Axial chest CT slice 144 of 278 (counted from the lowest slice); tube voltage 120 kVp, convolution kernel D; slices 1.00 mm thick, image width 416 mm.
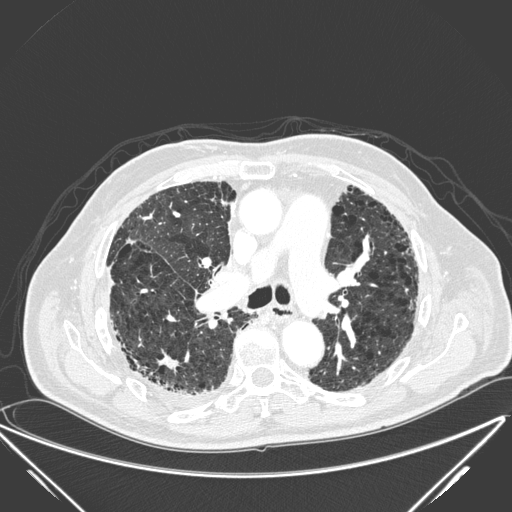
Pulmonary nodule, outlined by all four readers. Box on this slice left=155, top=347, right=179, bottom=375, the union of the readers' outlines on this slice; median longest diameter on this slice 20.3 mm (readers' outlines 15.8–26.2 mm). Ratings, median across the readers with their spread, for the whole nodule: texture 5/5 (solid), all four readers agreeing; median margin 2.5/5 (readers ranged 1/5 (indistinct) to 5/5 (circumscribed)); median sphericity 2/5 (readers ranged 2/5 to 5/5 (round)); calcification absent, all four readers agreeing; internal structure soft tissue from all four readers; median subtlety 4.5/5 (readers ranged 4–5); malignancy likelihood 4.5/5 at the median of four readers, spread 3–5. Scale key (1–5): texture non-solid→solid, margin indistinct→circumscribed, sphericity linear→round, subtlety extremely subtle→obvious, malignancy likelihood highly unlikely→highly suspicious of cancer. Box edges are in pixels from the top-left corner of the image.